Axial chest CT slice 128 of 295 (counted from the lowest slice); tube voltage 120 kVp, convolution kernel D; slices 2.00 mm thick, image width 349 mm.
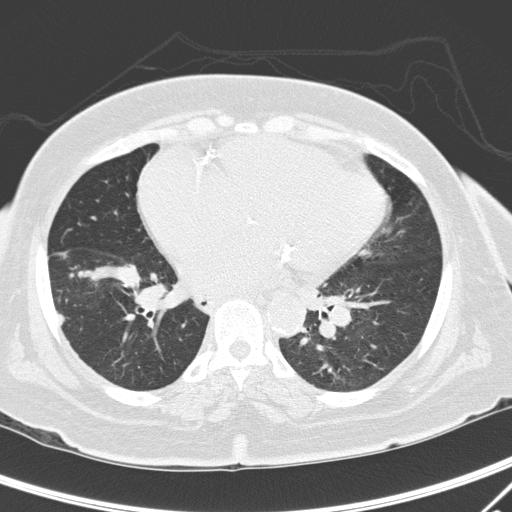
Pulmonary nodule at left=56, top=314, right=65, bottom=326 (box = the union of the readers' outlines on this slice), outlined by three of the four readers; longest diameter on this slice 8.5–8.6 mm across the three outlines. The readers' ratings, as ranges where they differ, for the whole nodule: texture from 4/5 to 5/5 (solid) across the three readers; margin from 1/5 (indistinct) to 4/5 across the three readers; sphericity 3/5 (ovoid), all three readers agreeing; calcification absent, all three readers agreeing; internal structure soft tissue from all three readers; subtlety 4–5/5 (the readers disagree); malignancy likelihood 1–4/5 (the readers disagree). Scale key (1–5): texture non-solid→solid, margin indistinct→circumscribed, sphericity linear→round, subtlety extremely subtle→obvious, malignancy likelihood highly unlikely→highly suspicious of cancer. Box edges are in pixels from the top-left corner of the image.